One axial slice (256 of 369, counting up from the lowest) of a chest CT acquired at 120 kVp with the STANDARD kernel; the image is 360 mm wide and the slice is 1.25 mm thick.
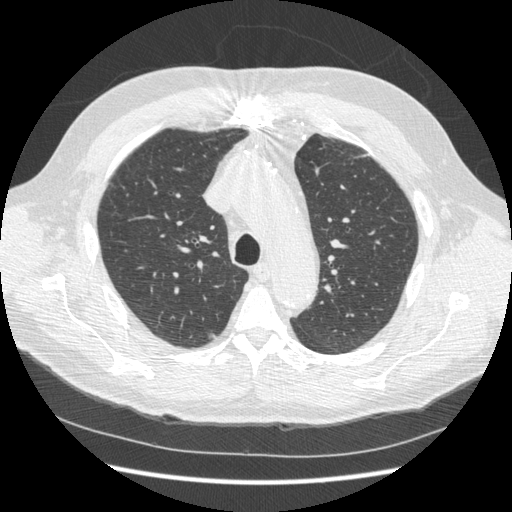
Pulmonary nodule at left=208, top=333, right=216, bottom=339 (box = that reader's outline on this slice), outlined by one of the four readers; longest diameter on this slice 6.6 mm. That reader's ratings, for the whole nodule: texture 5/5 (solid); margin 1/5 (indistinct); sphericity 3/5 (ovoid); calcification absent; internal structure soft tissue; subtlety 5/5; malignancy likelihood 2/5. Scale key (1–5): texture non-solid→solid, margin indistinct→circumscribed, sphericity linear→round, subtlety extremely subtle→obvious, malignancy likelihood highly unlikely→highly suspicious of cancer. Box edges are in pixels from the top-left corner of the image.